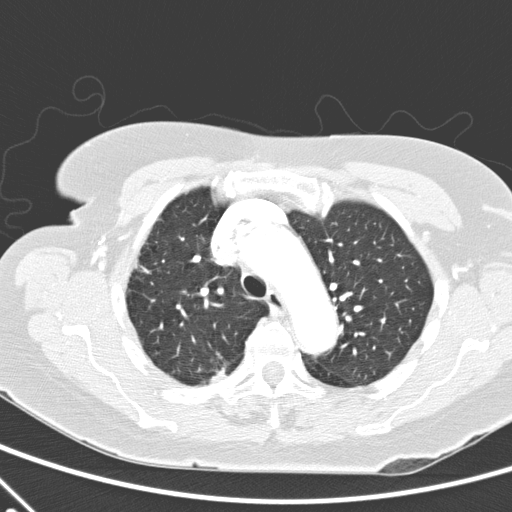
Axial slice 171 of 248 of a chest CT (slice 1 is the lowest), reconstructed with the D kernel at 120 kVp; 2.00 mm slice thickness and 324 mm image width.
Pulmonary nodule outlined by one of the four readers; box left=210, top=366, right=225, bottom=382 (that reader's outline on this slice); longest diameter on this slice 12.7 mm. That reader's ratings, for the whole nodule: texture 5/5 (solid); margin 1/5 (indistinct); sphericity 2/5; calcification absent; internal structure soft tissue; subtlety 4/5; malignancy likelihood 2/5. Scale key (1–5): texture non-solid→solid, margin indistinct→circumscribed, sphericity linear→round, subtlety extremely subtle→obvious, malignancy likelihood highly unlikely→highly suspicious of cancer. Box edges are in pixels from the top-left corner of the image.